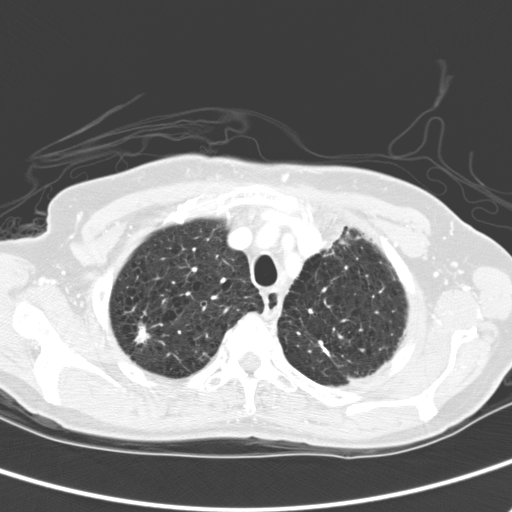
Chest CT, axial plane, 120 kVp, kernel D. Slice 213/280 from the bottom of the scan; thickness 2.00 mm; image width 314 mm.
Pulmonary nodule, outlined by all four readers. Box on this slice left=133, top=322, right=151, bottom=345, the union of the readers' outlines on this slice; the four outlines give a longest diameter on this slice between 12.0 and 14.1 mm. Ratings across the readers, for the whole nodule: texture from 3/5 (part-solid) to 5/5 (solid) across the four readers; margin from 1/5 (indistinct) to 5/5 (circumscribed) across the four readers; sphericity from 2/5 to 4/5 across the four readers; calcification absent from all four readers; internal structure soft tissue, all four readers agreeing; subtlety 2–5/5 (the readers disagree); malignancy likelihood from 3/5 to 5/5 across the four readers. Scale key (1–5): texture non-solid→solid, margin indistinct→circumscribed, sphericity linear→round, subtlety extremely subtle→obvious, malignancy likelihood highly unlikely→highly suspicious of cancer. Box edges are in pixels from the top-left corner of the image.